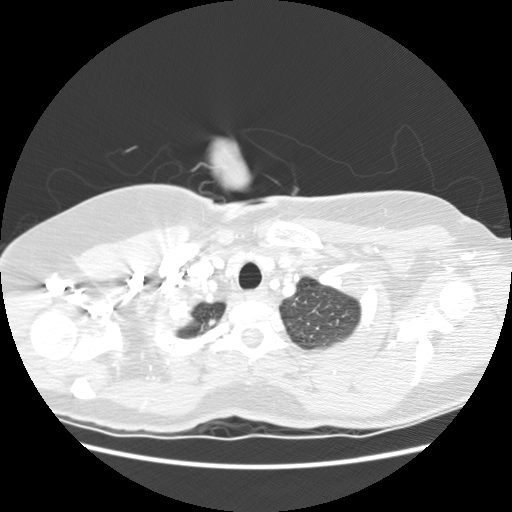
Chest CT, axial plane, 120 kVp, kernel STANDARD. Slice 160/178 from the bottom of the scan; thickness 1.25 mm; image width 360 mm.
Pulmonary nodule at left=208, top=318, right=216, bottom=326 (box = the union of the readers' outlines on this slice), outlined by two of the four readers; longest diameter on this slice 6.0 mm on average over the two outlines (6.0 mm). The readers' prevailing ratings and who disagreed, for the whole nodule: texture 5/5 (solid) from both readers; margin split among the readers: 3/5 (one), 5/5 (circumscribed) (one); sphericity 4/5 from both readers; calcification absent, both readers agreeing; internal structure soft tissue from both readers; subtlety split among the readers: 3/5 (one), 5/5 (one); malignancy likelihood 2/5, both readers agreeing. Scale key (1–5): texture non-solid→solid, margin indistinct→circumscribed, sphericity linear→round, subtlety extremely subtle→obvious, malignancy likelihood highly unlikely→highly suspicious of cancer. Box edges are in pixels from the top-left corner of the image.